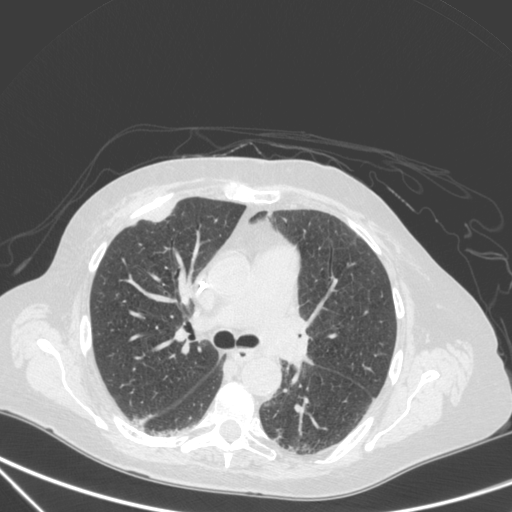
Axial slice 204 of 350 of a chest CT (slice 1 is the lowest), reconstructed with the C kernel at 120 kVp; 1.50 mm slice thickness and 371 mm image width.
Pulmonary nodule at left=147, top=209, right=173, bottom=222 (box = that reader's outline on this slice), outlined by one of the four readers; longest diameter on this slice 20.5 mm. That reader's ratings, for the whole nodule: texture 5/5 (solid); margin 4/5; sphericity 2/5; calcification absent; internal structure soft tissue; subtlety 5/5; malignancy likelihood 4/5. Scale key (1–5): texture non-solid→solid, margin indistinct→circumscribed, sphericity linear→round, subtlety extremely subtle→obvious, malignancy likelihood highly unlikely→highly suspicious of cancer. Box edges are in pixels from the top-left corner of the image.